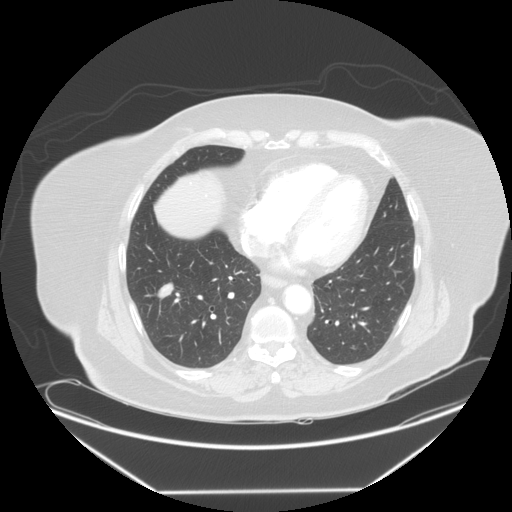
Axial chest CT slice 58 of 139 (counted from the lowest slice); 2.50 mm thick, image width 460 mm. Pulmonary nodule, outlined by three of the four readers. Box on this slice left=157, top=283, right=174, bottom=299, the union of the readers' outlines on this slice; median longest diameter on this slice 17.8 mm (readers' outlines 17.3–17.8 mm). Ratings, median across the readers with their spread, for the whole nodule: texture 5/5 (solid) from all three readers; median margin 4/5 (readers ranged 4/5 to 5/5 (circumscribed)); median sphericity 3/5 (ovoid) (readers ranged 2/5 to 3/5 (ovoid)); calcification absent from all three readers; internal structure soft tissue, all three readers agreeing; subtlety 5/5 from all three readers; malignancy likelihood 4/5 at the median of three readers, spread 3–4. Scale key (1–5): texture non-solid→solid, margin indistinct→circumscribed, sphericity linear→round, subtlety extremely subtle→obvious, malignancy likelihood highly unlikely→highly suspicious of cancer. Box edges are in pixels from the top-left corner of the image.
Acquired at 120 kVp and reconstructed with the STANDARD kernel.